Axial chest CT slice 211 of 315 (counted from the lowest slice); tube voltage 120 kVp, convolution kernel B; slices 2.00 mm thick, image width 425 mm.
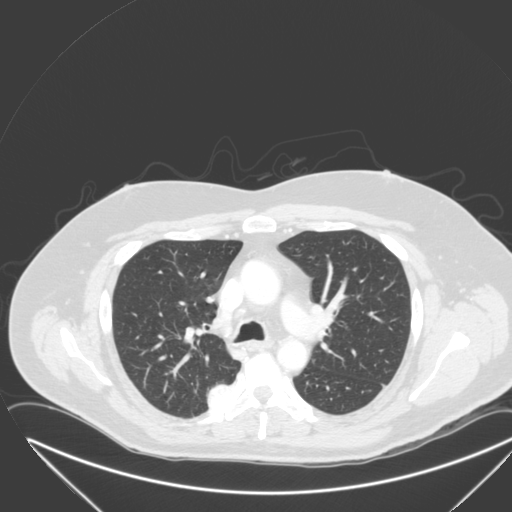
Pulmonary nodule outlined by one of the four readers; box left=208, top=385, right=229, bottom=409 (that reader's outline on this slice); longest diameter on this slice 24.2 mm. That reader's ratings, for the whole nodule: texture 5/5 (solid); margin 4/5; sphericity 2/5; calcification absent; internal structure soft tissue; subtlety 5/5; malignancy likelihood 4/5. Scale key (1–5): texture non-solid→solid, margin indistinct→circumscribed, sphericity linear→round, subtlety extremely subtle→obvious, malignancy likelihood highly unlikely→highly suspicious of cancer. Box edges are in pixels from the top-left corner of the image.